Axial slice 200 of 333 of a chest CT (slice 1 is the lowest), reconstructed with the B70f kernel at 120 kVp; 2.00 mm slice thickness and 397 mm image width.
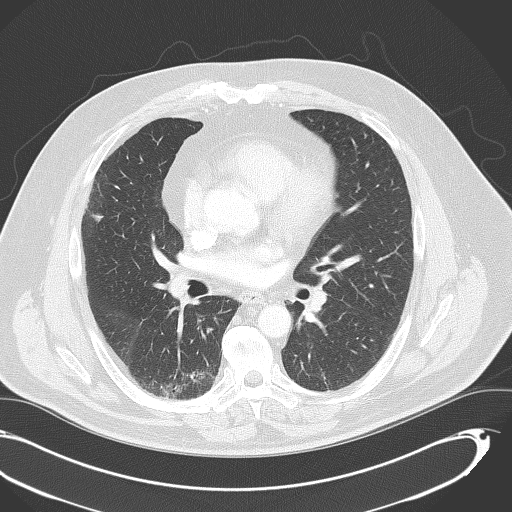
Pulmonary nodule at left=89, top=213, right=104, bottom=223 (box = the union of the readers' outlines on this slice), outlined by all four readers; median longest diameter on this slice 9.3 mm (readers' outlines 5.6–11.7 mm). Ratings, median across the readers with their spread, for the whole nodule: texture 5/5 (solid) from all four readers; median margin 4/5 (readers ranged 4/5 to 5/5 (circumscribed)); median sphericity 5/5 (round) (readers ranged 4/5 to 5/5 (round)); calcification: absent (three), non-central calcification (one); internal structure soft tissue, all four readers agreeing; median subtlety 4.5/5 (readers ranged 3–5); median malignancy likelihood 3.5/5 (readers ranged 1–4). Scale key (1–5): texture non-solid→solid, margin indistinct→circumscribed, sphericity linear→round, subtlety extremely subtle→obvious, malignancy likelihood highly unlikely→highly suspicious of cancer. Box edges are in pixels from the top-left corner of the image.